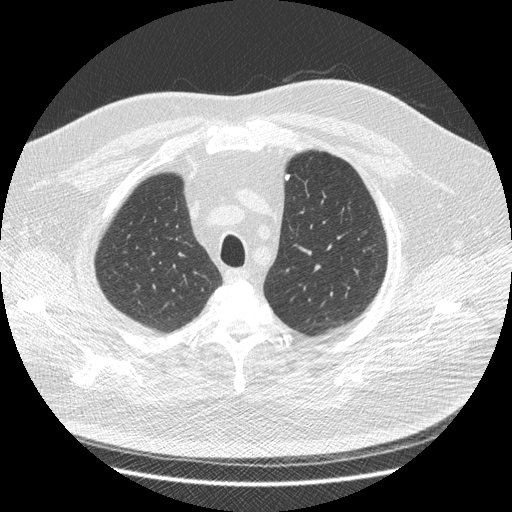
Axial slice 353 of 426 of a chest CT (slice 1 is the lowest), reconstructed with the STANDARD kernel at 120 kVp; 1.25 mm slice thickness and 380 mm image width.
Pulmonary nodule outlined by three of the four readers; box left=285, top=175, right=290, bottom=181 (the union of the readers' outlines on this slice); the three outlines give a longest diameter on this slice between 4.8 and 5.4 mm. The readers' ratings, as ranges where they differ, for the whole nodule: texture 5/5 (solid), all three readers agreeing; margin 5/5 (circumscribed) from all three readers; sphericity from 2/5 to 4/5 across the three readers; calcification solid calcification from all three readers; internal structure soft tissue, all three readers agreeing; subtlety 4–5/5 (the readers disagree); malignancy likelihood 1/5, all three readers agreeing. Scale key (1–5): texture non-solid→solid, margin indistinct→circumscribed, sphericity linear→round, subtlety extremely subtle→obvious, malignancy likelihood highly unlikely→highly suspicious of cancer. Box edges are in pixels from the top-left corner of the image.